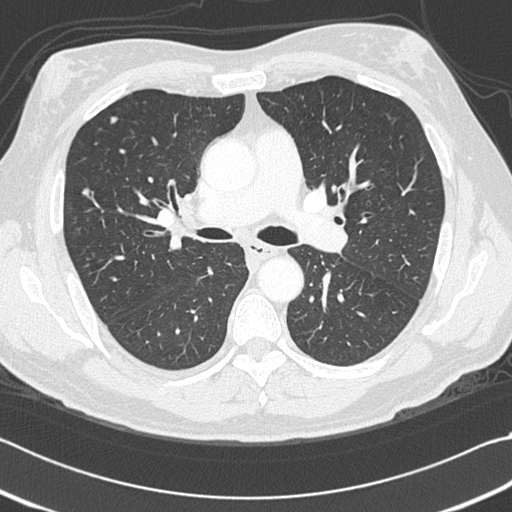
Axial chest CT slice 195 of 312 (counted from the lowest slice); tube voltage 120 kVp, convolution kernel B45f; slices 1.00 mm thick, image width 340 mm.
Two pulmonary nodules are outlined on this slice; from the image's left to its right: (1) Pulmonary nodule outlined by three of the four readers; box left=82, top=188, right=90, bottom=198 (the union of the readers' outlines on this slice); longest diameter on this slice 6.1 mm on average over the three outlines (4.8–7.4 mm). The readers' prevailing ratings and who disagreed, for the whole nodule: texture 5/5 (solid) from all three readers; margin 4/5 by two of three readers; the rest gave 5/5 (circumscribed) (one); most readers (two of three) put sphericity at 4/5, others 3/5 (ovoid) (one); calcification absent, all three readers agreeing; internal structure soft tissue, all three readers agreeing; subtlety 3/5 by two of three readers; the rest gave 2/5 (one); most readers (two of three) put malignancy likelihood at 3/5, others 2/5 (one). (2) Pulmonary nodule at left=110, top=116, right=119, bottom=125 (box = the union of the readers' outlines on this slice), outlined by all four readers; longest diameter on this slice 5.9–7.2 mm across the four outlines. Ratings across the readers, for the whole nodule: texture 5/5 (solid) from all four readers; margin from 4/5 to 5/5 (circumscribed) across the four readers; sphericity from 3/5 (ovoid) to 5/5 (round) across the four readers; calcification absent, all four readers agreeing; internal structure soft tissue, all four readers agreeing; subtlety 3–4/5 (the readers disagree); malignancy likelihood from 2/5 to 3/5 across the four readers. Scale key (1–5): texture non-solid→solid, margin indistinct→circumscribed, sphericity linear→round, subtlety extremely subtle→obvious, malignancy likelihood highly unlikely→highly suspicious of cancer. Box edges are in pixels from the top-left corner of the image.